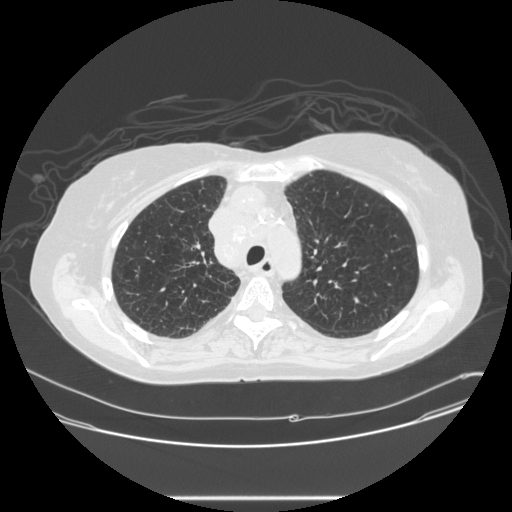
Axial slice 186 of 257 of a chest CT (slice 1 is the lowest), reconstructed with the STANDARD kernel at 120 kVp; 1.25 mm slice thickness and 403 mm image width.
No nodule of 3 mm or larger was outlined by any of the four readers on this slice.